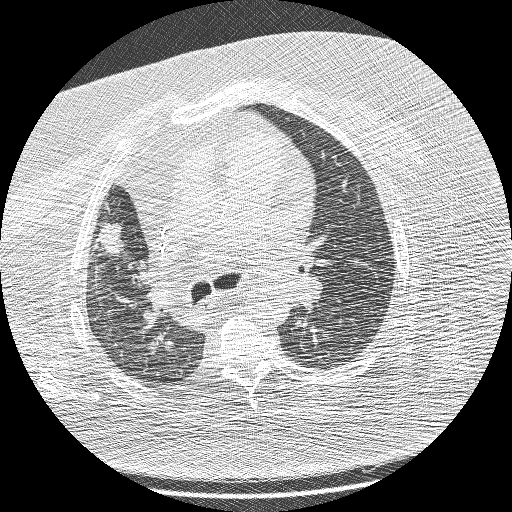
One axial slice (132 of 208, counting up from the lowest) of a chest CT acquired at 120 kVp with the BONE kernel; the image is 370 mm wide and the slice is 1.25 mm thick.
Pulmonary nodule, outlined by all four readers. Box on this slice left=96, top=222, right=125, bottom=257, the union of the readers' outlines on this slice; median longest diameter on this slice 24.6 mm (readers' outlines 23.3–27.5 mm). Median ratings and the readers' spread, for the whole nodule: texture 5/5 (solid), all four readers agreeing; margin 3/5 at the median of four readers, spread 1/5 (indistinct) to 3/5; sphericity 3/5 (ovoid) at the median of four readers, spread 3/5 (ovoid) to 4/5; calcification absent from all four readers; internal structure soft tissue from all four readers; subtlety 5/5 from all four readers; malignancy likelihood 5/5, all four readers agreeing. Scale key (1–5): texture non-solid→solid, margin indistinct→circumscribed, sphericity linear→round, subtlety extremely subtle→obvious, malignancy likelihood highly unlikely→highly suspicious of cancer. Box edges are in pixels from the top-left corner of the image.